Axial slice 156 of 465 of a chest CT (slice 1 is the lowest), reconstructed with the STANDARD kernel at 120 kVp; 1.25 mm slice thickness and 300 mm image width.
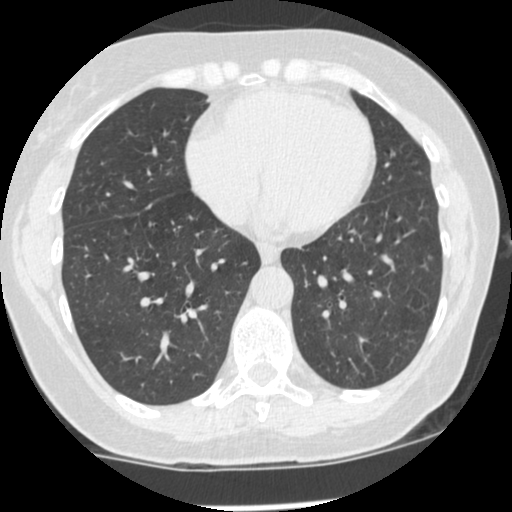
Pulmonary nodule outlined by one of the four readers; box left=426, top=254, right=432, bottom=260 (that reader's outline on this slice); longest diameter on this slice 3.9 mm. Ratings by that reader, for the whole nodule: texture 5/5 (solid); margin 5/5 (circumscribed); sphericity 5/5 (round); calcification absent; internal structure soft tissue; subtlety 5/5; malignancy likelihood 3/5. Scale key (1–5): texture non-solid→solid, margin indistinct→circumscribed, sphericity linear→round, subtlety extremely subtle→obvious, malignancy likelihood highly unlikely→highly suspicious of cancer. Box edges are in pixels from the top-left corner of the image.